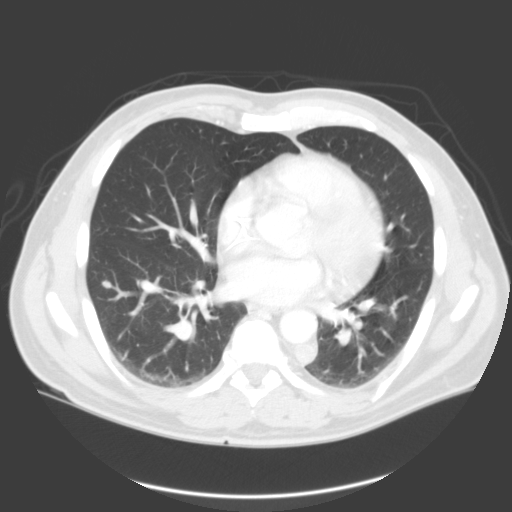
Axial slice 40 of 95 of a chest CT (slice 1 is the lowest), reconstructed with the B kernel at 120 kVp; 3.00 mm slice thickness and 384 mm image width.
Pulmonary nodule outlined by all four readers; box left=101, top=281, right=112, bottom=288 (the union of the readers' outlines on this slice); median longest diameter on this slice 7.9 mm (readers' outlines 6.7–9.2 mm). Median ratings and the readers' spread, for the whole nodule: texture 5/5 (solid), all four readers agreeing; margin 4.5/5 at the median of four readers, spread 3/5 to 5/5 (circumscribed); sphericity 3.5/5 at the median of four readers, spread 3/5 (ovoid) to 4/5; calcification absent from all four readers; internal structure soft tissue, all four readers agreeing; subtlety 4/5 at the median of four readers, spread 4–5; median malignancy likelihood 3/5 (readers ranged 1–4). Scale key (1–5): texture non-solid→solid, margin indistinct→circumscribed, sphericity linear→round, subtlety extremely subtle→obvious, malignancy likelihood highly unlikely→highly suspicious of cancer. Box edges are in pixels from the top-left corner of the image.